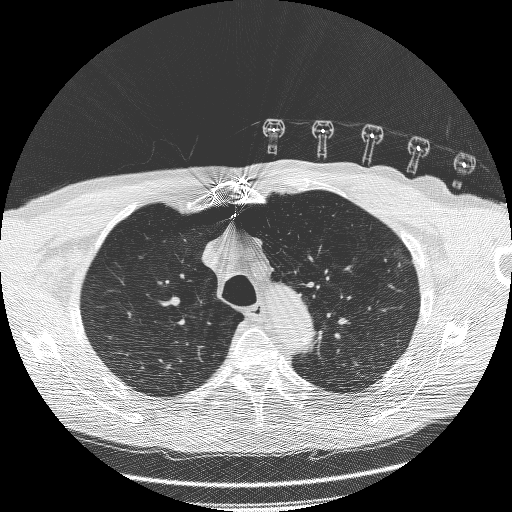
This is axial slice 203 of 260 (slice 1 is the lowest) of a chest CT; the image is 360 mm wide and the slice is 1.25 mm thick. Pulmonary nodule outlined by three of the four readers, two of them on this slice; box left=395, top=260, right=403, bottom=269 (the union of the readers' outlines on this slice); longest diameter on this slice 5.4 mm on average over the two outlines (4.1–6.7 mm). The readers' prevailing ratings and who disagreed, for the whole nodule: texture split among the readers: 3/5 (part-solid) (one), 4/5 (one), 5/5 (solid) (one); margin split among the readers: 1/5 (indistinct) (one), 2/5 (one), 3/5 (one); sphericity 3/5 (ovoid) by two of three readers; the rest gave 2/5 (one); calcification absent, all three readers agreeing; internal structure soft tissue from all three readers; subtlety 5/5 by two of three readers; the rest gave 4/5 (one); malignancy likelihood split among the readers: 3/5 (one), 4/5 (one), 5/5 (one). Scale key (1–5): texture non-solid→solid, margin indistinct→circumscribed, sphericity linear→round, subtlety extremely subtle→obvious, malignancy likelihood highly unlikely→highly suspicious of cancer. Box edges are in pixels from the top-left corner of the image.
Tube voltage 120 kVp; convolution kernel BONE.